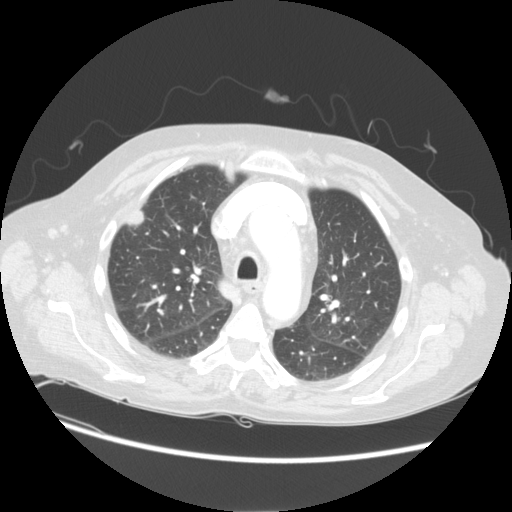
Axial slice 86 of 113 of a chest CT (slice 1 is the lowest), reconstructed with the STANDARD kernel at 120 kVp; 2.50 mm slice thickness and 380 mm image width.
Pulmonary nodule at left=125, top=209, right=145, bottom=229 (box = the union of the readers' outlines on this slice), outlined by three of the four readers; median longest diameter on this slice 15.7 mm (readers' outlines 14.9–15.9 mm). Ratings, median across the readers with their spread, for the whole nodule: texture 5/5 (solid) from all three readers; margin 5/5 (circumscribed) from all three readers; sphericity 4/5 at the median of three readers, spread 3/5 (ovoid) to 5/5 (round); calcification absent, all three readers agreeing; internal structure soft tissue, all three readers agreeing; median subtlety 4/5 (readers ranged 3–5); median malignancy likelihood 2/5 (readers ranged 2–5). Scale key (1–5): texture non-solid→solid, margin indistinct→circumscribed, sphericity linear→round, subtlety extremely subtle→obvious, malignancy likelihood highly unlikely→highly suspicious of cancer. Box edges are in pixels from the top-left corner of the image.